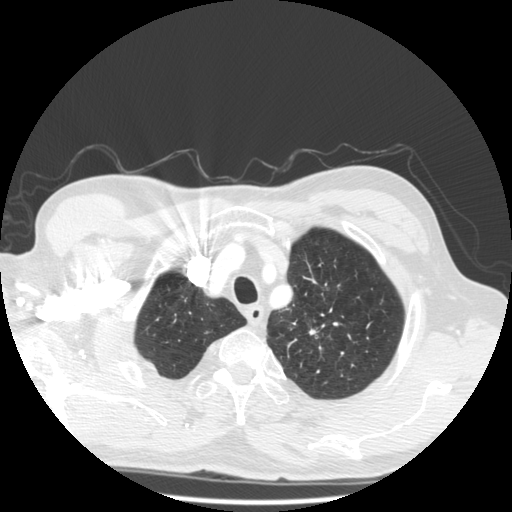
Slice 438/501 of a chest CT, counting up from the lowest; image width 360 mm, slice thickness 1.25 mm. Pulmonary nodule at left=309, top=328, right=316, bottom=335 (box = the union of the readers' outlines on this slice), outlined by three of the four readers, two of them on this slice; longest diameter on this slice 4.7–5.7 mm across the two outlines. The readers' ratings, as ranges where they differ, for the whole nodule: texture from 4/5 to 5/5 (solid) across the three readers; margin from 1/5 (indistinct) to 5/5 (circumscribed) across the three readers; sphericity from 2/5 to 5/5 (round) across the three readers; calcification absent from all three readers; internal structure soft tissue from all three readers; subtlety 5/5, all three readers agreeing; malignancy likelihood from 4/5 to 5/5 across the three readers. Scale key (1–5): texture non-solid→solid, margin indistinct→circumscribed, sphericity linear→round, subtlety extremely subtle→obvious, malignancy likelihood highly unlikely→highly suspicious of cancer. Box edges are in pixels from the top-left corner of the image.
Scan settings: 140 kVp, STANDARD reconstruction kernel.